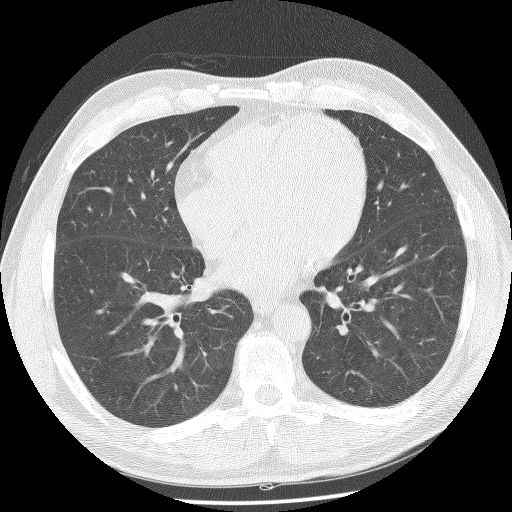
One axial slice (59 of 132, counting up from the lowest) of a chest CT acquired at 140 kVp with the BONE kernel; the image is 360 mm wide and the slice is 2.50 mm thick.
Pulmonary nodule, outlined by one of the four readers. Box on this slice left=89, top=289, right=94, bottom=294, that reader's outline on this slice; longest diameter on this slice 4.1 mm. That reader's ratings, for the whole nodule: texture 5/5 (solid); margin 4/5; sphericity 4/5; calcification absent; internal structure soft tissue; subtlety 4/5; malignancy likelihood 3/5. Scale key (1–5): texture non-solid→solid, margin indistinct→circumscribed, sphericity linear→round, subtlety extremely subtle→obvious, malignancy likelihood highly unlikely→highly suspicious of cancer. Box edges are in pixels from the top-left corner of the image.